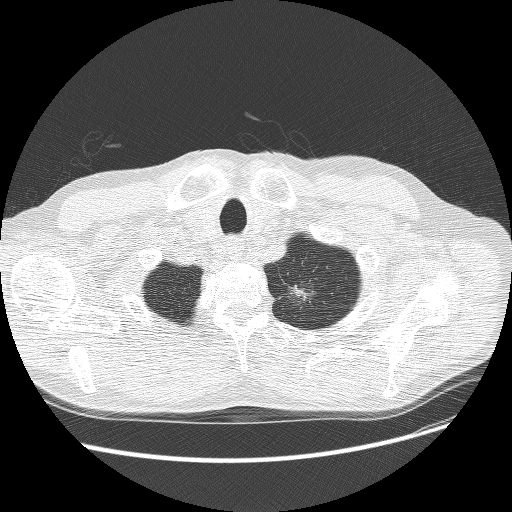
Axial chest CT slice 248 of 268 (counted from the lowest slice); tube voltage 120 kVp, convolution kernel BONE; slices 1.25 mm thick, image width 380 mm.
Pulmonary nodule at left=284, top=280, right=316, bottom=308 (box = the union of the readers' outlines on this slice), outlined by three of the four readers; longest diameter on this slice 22.7 mm on average over the three outlines (21.1–24.7 mm). The readers' prevailing ratings and who disagreed, for the whole nodule: texture 3/5 (part-solid), all three readers agreeing; margin 1/5 (indistinct) from all three readers; sphericity 3/5 (ovoid) by two of three readers; the rest gave 4/5 (one); calcification absent from all three readers; internal structure soft tissue from all three readers; subtlety 5/5 by two of three readers; the rest gave 4/5 (one); malignancy likelihood 4/5 by two of three readers; the rest gave 5/5 (one). Scale key (1–5): texture non-solid→solid, margin indistinct→circumscribed, sphericity linear→round, subtlety extremely subtle→obvious, malignancy likelihood highly unlikely→highly suspicious of cancer. Box edges are in pixels from the top-left corner of the image.